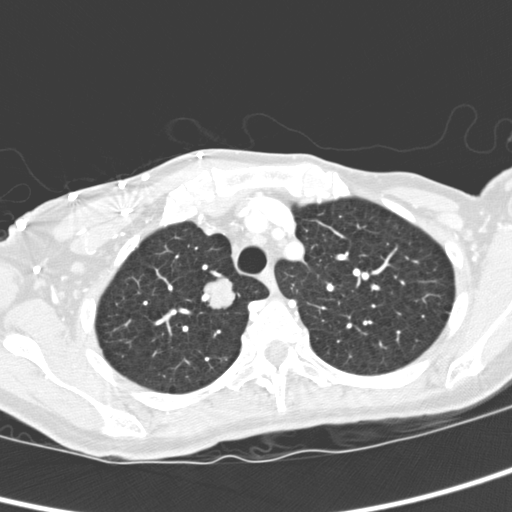
Chest CT, axial plane, 120 kVp, kernel D. Slice 257/321 from the bottom of the scan; thickness 2.00 mm; image width 285 mm.
Pulmonary nodule, outlined by all four readers. Box on this slice left=202, top=278, right=236, bottom=310, the union of the readers' outlines on this slice; median longest diameter on this slice 18.7 mm (readers' outlines 18.0–19.8 mm). Ratings, median across the readers with their spread, for the whole nodule: texture 5/5 (solid) from all four readers; median margin 5/5 (circumscribed) (readers ranged 4/5 to 5/5 (circumscribed)); median sphericity 5/5 (round) (readers ranged 4/5 to 5/5 (round)); calcification absent from all four readers; internal structure soft tissue, all four readers agreeing; subtlety 5/5 from all four readers; median malignancy likelihood 4.5/5 (readers ranged 3–5). Scale key (1–5): texture non-solid→solid, margin indistinct→circumscribed, sphericity linear→round, subtlety extremely subtle→obvious, malignancy likelihood highly unlikely→highly suspicious of cancer. Box edges are in pixels from the top-left corner of the image.